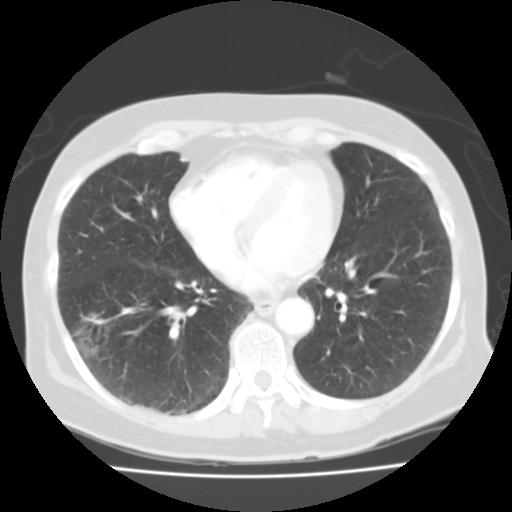
This is axial slice 49 of 118 (slice 1 is the lowest) of a chest CT; the image is 340 mm wide and the slice is 3.00 mm thick. Pulmonary nodule, outlined by all four readers. Box on this slice left=69, top=311, right=115, bottom=358, the union of the readers' outlines on this slice; the four outlines give a longest diameter on this slice between 30.7 and 32.4 mm. The readers' ratings, as ranges where they differ, for the whole nodule: texture from 1/5 (non-solid) to 3/5 (part-solid) across the four readers; margin from 1/5 (indistinct) to 3/5 across the four readers; sphericity from 4/5 to 5/5 (round) across the four readers; calcification absent from all four readers; internal structure soft tissue from all four readers; subtlety 5/5, all four readers agreeing; malignancy likelihood rated between 2 and 5 out of 5 by the four readers. Scale key (1–5): texture non-solid→solid, margin indistinct→circumscribed, sphericity linear→round, subtlety extremely subtle→obvious, malignancy likelihood highly unlikely→highly suspicious of cancer. Box edges are in pixels from the top-left corner of the image.
Acquired at 135 kVp and reconstructed with the FC01 kernel.